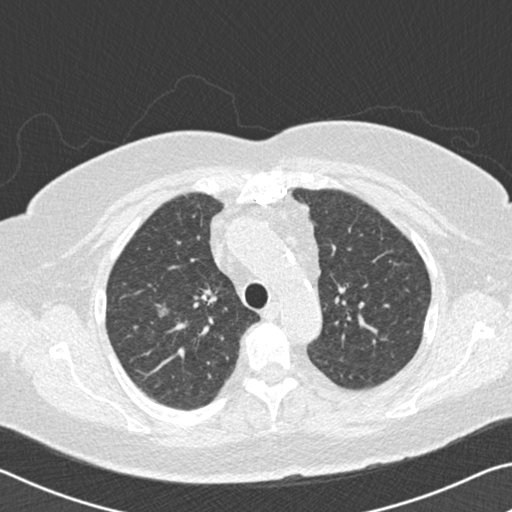
Axial chest CT slice 127 of 167 (counted from the lowest slice); tube voltage 120 kVp, convolution kernel B30f; slices 2.00 mm thick, image width 340 mm.
Pulmonary nodule at left=155, top=303, right=169, bottom=318 (box = the union of the readers' outlines on this slice), outlined by all four readers; median longest diameter on this slice 10.4 mm (readers' outlines 8.3–10.7 mm). Ratings, median across the readers with their spread, for the whole nodule: texture 5/5 (solid) from all four readers; margin 4/5 at the median of four readers, spread 4/5 to 5/5 (circumscribed); sphericity 4.5/5 at the median of four readers, spread 3/5 (ovoid) to 5/5 (round); calcification absent, all four readers agreeing; internal structure soft tissue, all four readers agreeing; subtlety 5/5 at the median of four readers, spread 4–5; malignancy likelihood 4/5 at the median of four readers, spread 3–5. Scale key (1–5): texture non-solid→solid, margin indistinct→circumscribed, sphericity linear→round, subtlety extremely subtle→obvious, malignancy likelihood highly unlikely→highly suspicious of cancer. Box edges are in pixels from the top-left corner of the image.